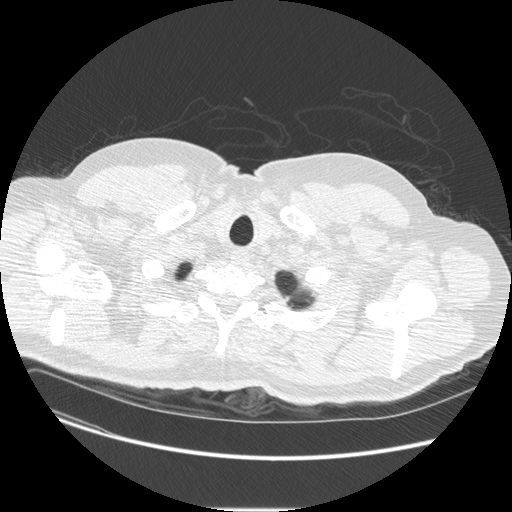
Slice 439/461 of a chest CT, counting up from the lowest; image width 400 mm, slice thickness 1.25 mm. Pulmonary nodule outlined by one of the four readers; box left=285, top=295, right=290, bottom=302 (that reader's outline on this slice); longest diameter on this slice 5.9 mm. That reader's ratings, for the whole nodule: texture 5/5 (solid); margin 4/5; sphericity 4/5; calcification absent; internal structure soft tissue; subtlety 5/5; malignancy likelihood 3/5. Scale key (1–5): texture non-solid→solid, margin indistinct→circumscribed, sphericity linear→round, subtlety extremely subtle→obvious, malignancy likelihood highly unlikely→highly suspicious of cancer. Box edges are in pixels from the top-left corner of the image.
Tube voltage 120 kVp; convolution kernel STANDARD.